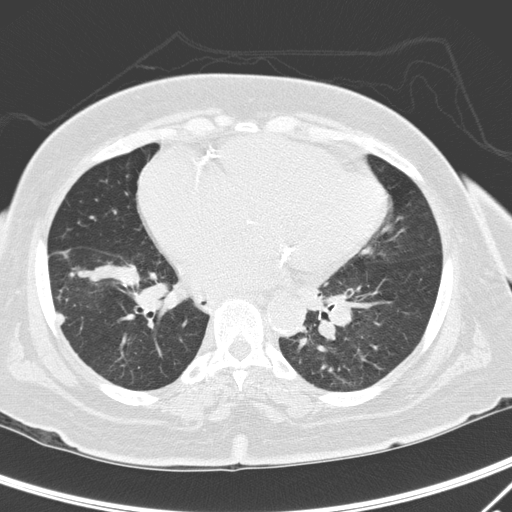
Axial chest CT slice 127 of 295 (counted from the lowest slice); 2.00 mm thick, image width 349 mm. Pulmonary nodule, outlined by three of the four readers. Box on this slice left=56, top=312, right=64, bottom=326, the union of the readers' outlines on this slice; median longest diameter on this slice 8.9 mm (readers' outlines 8.6–9.8 mm). Median ratings and the readers' spread, for the whole nodule: median texture 5/5 (solid) (readers ranged 4/5 to 5/5 (solid)); margin 4/5 at the median of three readers, spread 1/5 (indistinct) to 4/5; sphericity 3/5 (ovoid), all three readers agreeing; calcification absent from all three readers; internal structure soft tissue from all three readers; subtlety 5/5 at the median of three readers, spread 4–5; malignancy likelihood 3/5 at the median of three readers, spread 1–4. Scale key (1–5): texture non-solid→solid, margin indistinct→circumscribed, sphericity linear→round, subtlety extremely subtle→obvious, malignancy likelihood highly unlikely→highly suspicious of cancer. Box edges are in pixels from the top-left corner of the image.
Acquired at 120 kVp and reconstructed with the D kernel.